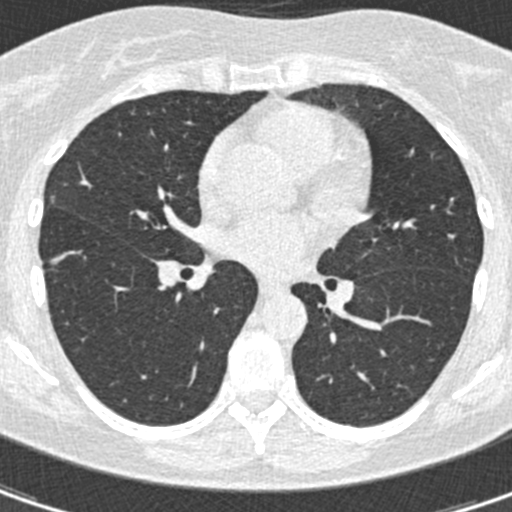
Axial chest CT slice 236 of 441 (counted from the lowest slice); tube voltage 120 kVp, convolution kernel B30f; slices 0.75 mm thick, image width 266 mm.
Pulmonary nodule outlined by three of the four readers, one of them on this slice; box left=50, top=256, right=62, bottom=263 (the one reader's outline on this slice); longest diameter on this slice 7.0 mm. Ratings across the readers, for the whole nodule: texture from 4/5 to 5/5 (solid) across the three readers; margin from 4/5 to 5/5 (circumscribed) across the three readers; sphericity from 4/5 to 5/5 (round) across the three readers; calcification: absent (two), solid calcification (one); internal structure soft tissue from all three readers; subtlety 4–5/5 (the readers disagree); malignancy likelihood from 1/5 to 3/5 across the three readers. Scale key (1–5): texture non-solid→solid, margin indistinct→circumscribed, sphericity linear→round, subtlety extremely subtle→obvious, malignancy likelihood highly unlikely→highly suspicious of cancer. Box edges are in pixels from the top-left corner of the image.